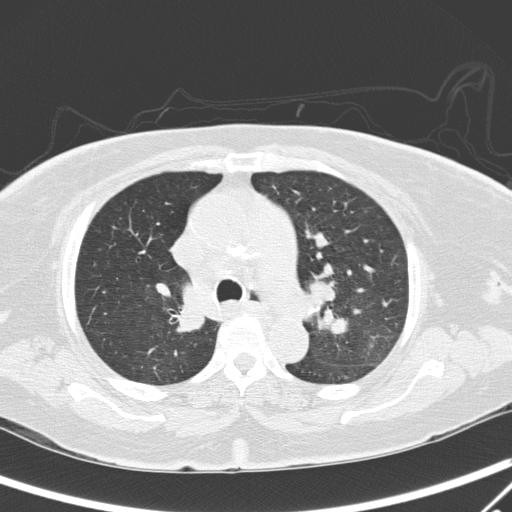
Chest CT, axial plane, 120 kVp, kernel D. Slice 205/295 from the bottom of the scan; thickness 2.00 mm; image width 349 mm.
Pulmonary nodule outlined by two of the four readers; box left=367, top=343, right=375, bottom=349 (the union of the readers' outlines on this slice); longest diameter on this slice 3.7–5.8 mm across the two outlines. The readers' ratings, as ranges where they differ, for the whole nodule: texture from 2/5 to 4/5 across the two readers; margin from 1/5 (indistinct) to 5/5 (circumscribed) across the two readers; sphericity from 3/5 (ovoid) to 5/5 (round) across the two readers; calcification absent, both readers agreeing; internal structure soft tissue from both readers; subtlety rated between 1 and 3 out of 5 by the two readers; malignancy likelihood 2–3/5 (the readers disagree). Scale key (1–5): texture non-solid→solid, margin indistinct→circumscribed, sphericity linear→round, subtlety extremely subtle→obvious, malignancy likelihood highly unlikely→highly suspicious of cancer. Box edges are in pixels from the top-left corner of the image.